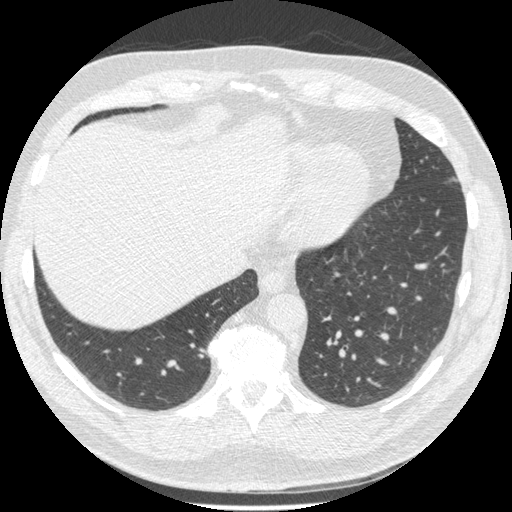
Axial slice 170 of 557 of a chest CT (slice 1 is the lowest), reconstructed with the STANDARD kernel at 120 kVp; 1.25 mm slice thickness and 360 mm image width.
Pulmonary nodule at left=200, top=349, right=206, bottom=352 (box = the one reader's outline on this slice), outlined by all four readers, one of them on this slice; longest diameter on this slice 4.7 mm. The readers' prevailing ratings and who disagreed, for the whole nodule: texture 5/5 (solid) from all four readers; margin 5/5 (circumscribed) by three of four readers; the rest gave 2/5 (one); sphericity split among the readers: 4/5 (two), 5/5 (round) (two); calcification solid calcification by two of four readers, absent (one), central calcification (one); internal structure soft tissue, all four readers agreeing; subtlety 5/5 by two of four readers; the rest gave 3/5 (one), 4/5 (one); malignancy likelihood 1/5 by three of four readers; the rest gave 4/5 (one). Scale key (1–5): texture non-solid→solid, margin indistinct→circumscribed, sphericity linear→round, subtlety extremely subtle→obvious, malignancy likelihood highly unlikely→highly suspicious of cancer. Box edges are in pixels from the top-left corner of the image.